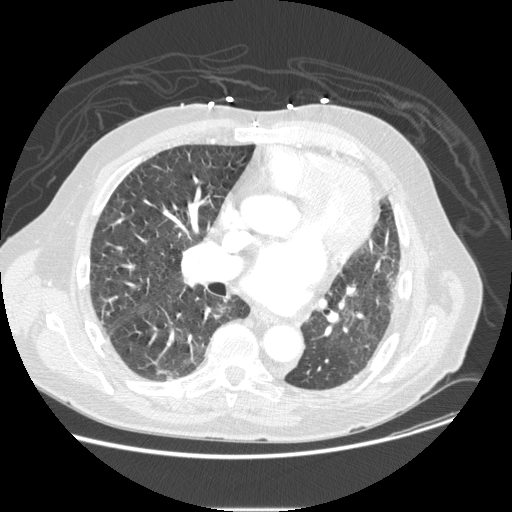
Slice 135/232 of a chest CT, counting up from the lowest; image width 400 mm, slice thickness 1.25 mm. Pulmonary nodule outlined by three of the four readers, one of them on this slice; box left=215, top=304, right=229, bottom=315 (the one reader's outline on this slice); longest diameter on this slice 11.6 mm. Ratings across the readers, for the whole nodule: texture from 1/5 (non-solid) to 2/5 across the three readers; margin from 2/5 to 3/5 across the three readers; sphericity from 2/5 to 4/5 across the three readers; calcification absent, all three readers agreeing; internal structure soft tissue from all three readers; subtlety from 3/5 to 4/5 across the three readers; malignancy likelihood 2–4/5 (the readers disagree). Scale key (1–5): texture non-solid→solid, margin indistinct→circumscribed, sphericity linear→round, subtlety extremely subtle→obvious, malignancy likelihood highly unlikely→highly suspicious of cancer. Box edges are in pixels from the top-left corner of the image.
Scan settings: 120 kVp, STANDARD reconstruction kernel.